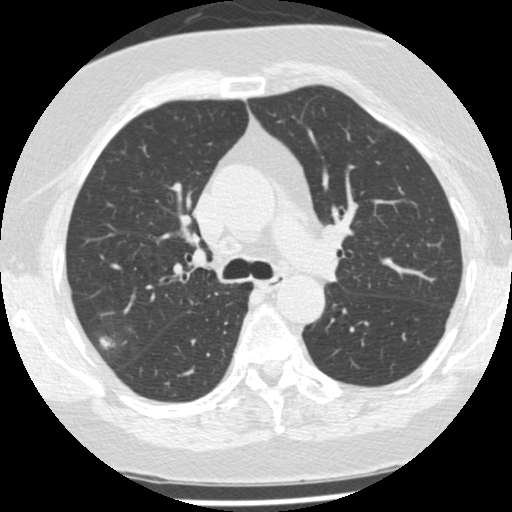
This is axial slice 326 of 487 (slice 1 is the lowest) of a chest CT; the image is 300 mm wide and the slice is 1.25 mm thick. Pulmonary nodule outlined by two of the four readers; box left=91, top=328, right=125, bottom=364 (the union of the readers' outlines on this slice); longest diameter on this slice 7.5–22.8 mm across the two outlines. Ratings across the readers, for the whole nodule: texture 3/5 (part-solid), both readers agreeing; margin from 1/5 (indistinct) to 2/5 across the two readers; sphericity 4/5, both readers agreeing; calcification absent from both readers; internal structure soft tissue, both readers agreeing; subtlety 4/5 from both readers; malignancy likelihood 3–4/5 (the readers disagree). Scale key (1–5): texture non-solid→solid, margin indistinct→circumscribed, sphericity linear→round, subtlety extremely subtle→obvious, malignancy likelihood highly unlikely→highly suspicious of cancer. Box edges are in pixels from the top-left corner of the image.
Acquired at 120 kVp and reconstructed with the STANDARD kernel.